Axial chest CT slice 335 of 481 (counted from the lowest slice); tube voltage 120 kVp, convolution kernel STANDARD; slices 1.25 mm thick, image width 360 mm.
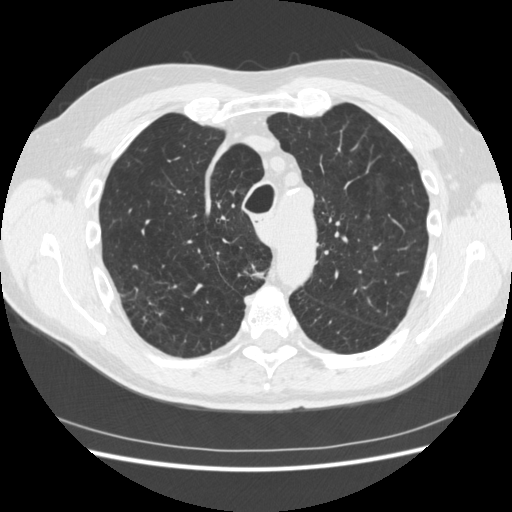
Pulmonary nodule outlined by three of the four readers; box left=243, top=269, right=266, bottom=280 (the union of the readers' outlines on this slice); the three outlines give a longest diameter on this slice between 7.1 and 16.5 mm. The readers' ratings, as ranges where they differ, for the whole nodule: texture 5/5 (solid), all three readers agreeing; margin from 1/5 (indistinct) to 4/5 across the three readers; sphericity from 2/5 to 3/5 (ovoid) across the three readers; calcification absent, all three readers agreeing; internal structure soft tissue, all three readers agreeing; subtlety rated between 4 and 5 out of 5 by the three readers; malignancy likelihood 3–5/5 (the readers disagree). Scale key (1–5): texture non-solid→solid, margin indistinct→circumscribed, sphericity linear→round, subtlety extremely subtle→obvious, malignancy likelihood highly unlikely→highly suspicious of cancer. Box edges are in pixels from the top-left corner of the image.